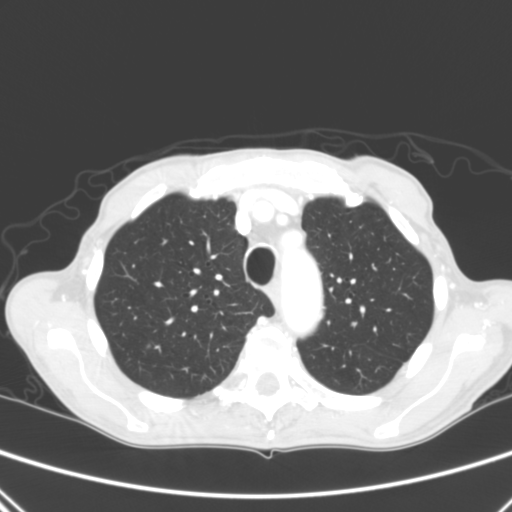
Axial chest CT slice 222 of 290 (counted from the lowest slice); tube voltage 120 kVp, convolution kernel B; slices 2.00 mm thick, image width 327 mm.
Pulmonary nodule at left=146, top=344, right=151, bottom=348 (box = that reader's outline on this slice), outlined by one of the four readers; longest diameter on this slice 4.1 mm. That reader's ratings, for the whole nodule: texture 4/5; margin 4/5; sphericity 4/5; calcification absent; internal structure soft tissue; subtlety 5/5; malignancy likelihood 3/5. Scale key (1–5): texture non-solid→solid, margin indistinct→circumscribed, sphericity linear→round, subtlety extremely subtle→obvious, malignancy likelihood highly unlikely→highly suspicious of cancer. Box edges are in pixels from the top-left corner of the image.